Axial chest CT slice 223 of 429 (counted from the lowest slice); tube voltage 120 kVp, convolution kernel STANDARD; slices 1.25 mm thick, image width 300 mm.
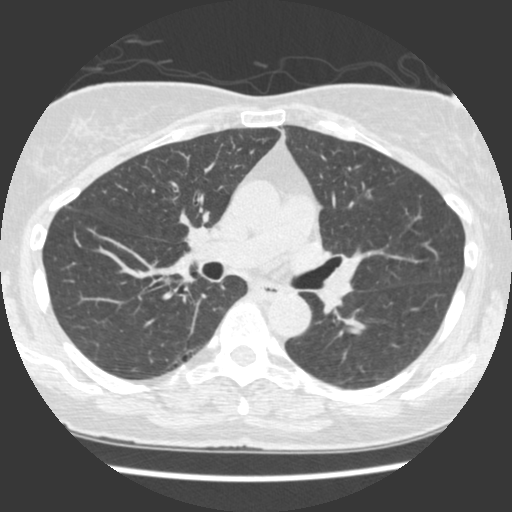
Pulmonary nodule, outlined by two of the four readers. Box on this slice left=364, top=193, right=373, bottom=200, the union of the readers' outlines on this slice; longest diameter on this slice 4.7–5.5 mm across the two outlines. The readers' ratings, as ranges where they differ, for the whole nodule: texture 5/5 (solid) from both readers; margin from 2/5 to 5/5 (circumscribed) across the two readers; sphericity 4/5 from both readers; calcification absent, both readers agreeing; internal structure soft tissue from both readers; subtlety 2–4/5 (the readers disagree); malignancy likelihood 2/5, both readers agreeing. Scale key (1–5): texture non-solid→solid, margin indistinct→circumscribed, sphericity linear→round, subtlety extremely subtle→obvious, malignancy likelihood highly unlikely→highly suspicious of cancer. Box edges are in pixels from the top-left corner of the image.